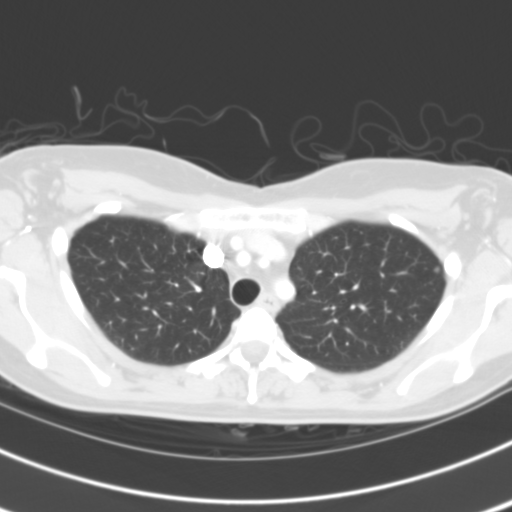
Chest CT, axial plane, 120 kVp, kernel B31f. Slice 83/107 from the bottom of the scan; thickness 3.00 mm; image width 300 mm.
Pulmonary nodule outlined by two of the four readers; box left=433, top=265, right=441, bottom=274 (the union of the readers' outlines on this slice); median longest diameter on this slice 5.5 mm (readers' outlines 5.0–6.0 mm). Ratings, median across the readers with their spread, for the whole nodule: texture 2.5/5 at the median of two readers, spread 1/5 (non-solid) to 4/5; median margin 3/5 (readers ranged 2/5 to 4/5); sphericity 3.5/5 at the median of two readers, spread 3/5 (ovoid) to 4/5; calcification absent from both readers; internal structure soft tissue from both readers; median subtlety 2/5 (readers ranged 1–3); median malignancy likelihood 2/5 (readers ranged 1–3). Scale key (1–5): texture non-solid→solid, margin indistinct→circumscribed, sphericity linear→round, subtlety extremely subtle→obvious, malignancy likelihood highly unlikely→highly suspicious of cancer. Box edges are in pixels from the top-left corner of the image.